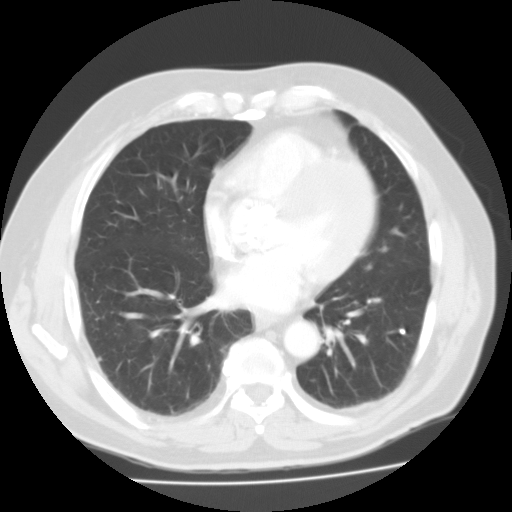
Chest CT, axial plane, 135 kVp, kernel FC01. Slice 64/125 from the bottom of the scan; thickness 3.00 mm; image width 369 mm.
Two pulmonary nodules on this slice, listed from the image's left to its right. (1) Pulmonary nodule outlined by one of the four readers; box left=97, top=356, right=102, bottom=362 (that reader's outline on this slice); longest diameter on this slice 4.8 mm. That reader's ratings, for the whole nodule: texture 5/5 (solid); margin 3/5; sphericity 3/5 (ovoid); calcification absent; internal structure soft tissue; subtlety 5/5; malignancy likelihood 2/5. (2) Pulmonary nodule, outlined by all four readers. Box on this slice left=399, top=328, right=406, bottom=335, the union of the readers' outlines on this slice; longest diameter on this slice 5.5 mm on average over the four outlines (4.8–6.6 mm). Ratings, by the readers' most common answer with dissent counted, for the whole nodule: texture 5/5 (solid) from all four readers; margin 5/5 (circumscribed), all four readers agreeing; sphericity 5/5 (round) by two of four readers; the rest gave 3/5 (ovoid) (one), 4/5 (one); calcification solid calcification, all four readers agreeing; internal structure soft tissue, all four readers agreeing; subtlety split among the readers: 3/5 (two), 5/5 (two); malignancy likelihood 1/5 from all four readers. Scale key (1–5): texture non-solid→solid, margin indistinct→circumscribed, sphericity linear→round, subtlety extremely subtle→obvious, malignancy likelihood highly unlikely→highly suspicious of cancer. Box edges are in pixels from the top-left corner of the image.